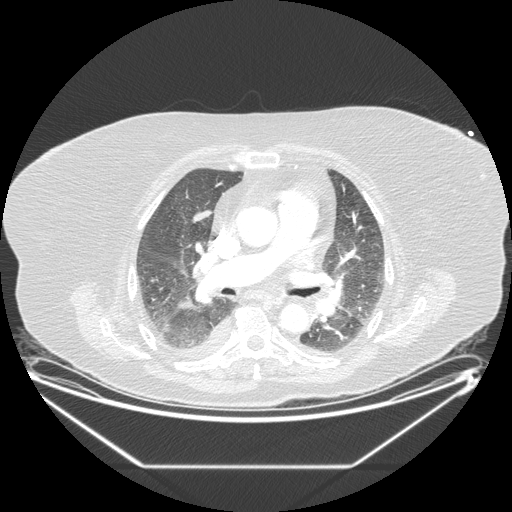
Axial slice 110 of 206 of a chest CT (slice 1 is the lowest), reconstructed with the STANDARD kernel at 120 kVp; 1.25 mm slice thickness and 460 mm image width.
Pulmonary nodule at left=192, top=210, right=212, bottom=223 (box = the union of the readers' outlines on this slice), outlined by three of the four readers; the three outlines give a longest diameter on this slice between 18.5 and 19.7 mm. The readers' ratings, as ranges where they differ, for the whole nodule: texture from 1/5 (non-solid) to 5/5 (solid) across the three readers; margin 4/5 from all three readers; sphericity from 2/5 to 3/5 (ovoid) across the three readers; calcification absent from all three readers; internal structure soft tissue from all three readers; subtlety rated between 4 and 5 out of 5 by the three readers; malignancy likelihood rated between 3 and 5 out of 5 by the three readers. Scale key (1–5): texture non-solid→solid, margin indistinct→circumscribed, sphericity linear→round, subtlety extremely subtle→obvious, malignancy likelihood highly unlikely→highly suspicious of cancer. Box edges are in pixels from the top-left corner of the image.